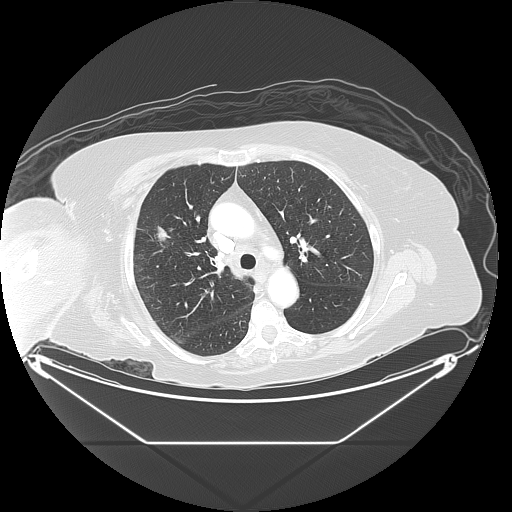
Axial chest CT slice 99 of 133 (counted from the lowest slice); 2.50 mm thick, image width 500 mm. Pulmonary nodule at left=156, top=226, right=171, bottom=241 (box = the union of the readers' outlines on this slice), outlined by all four readers; median longest diameter on this slice 16.4 mm (readers' outlines 15.8–17.3 mm). Median ratings and the readers' spread, for the whole nodule: median texture 5/5 (solid) (readers ranged 4/5 to 5/5 (solid)); margin 4.5/5 at the median of four readers, spread 4/5 to 5/5 (circumscribed); sphericity 3.5/5 at the median of four readers, spread 3/5 (ovoid) to 5/5 (round); calcification absent, all four readers agreeing; internal structure soft tissue, all four readers agreeing; subtlety 5/5 from all four readers; median malignancy likelihood 5/5 (readers ranged 4–5). Scale key (1–5): texture non-solid→solid, margin indistinct→circumscribed, sphericity linear→round, subtlety extremely subtle→obvious, malignancy likelihood highly unlikely→highly suspicious of cancer. Box edges are in pixels from the top-left corner of the image.
Scan settings: 120 kVp, LUNG reconstruction kernel.